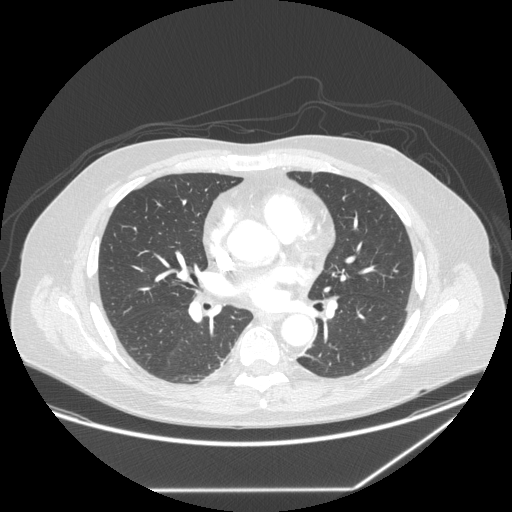
One axial slice (137 of 258, counting up from the lowest) of a chest CT acquired at 120 kVp with the STANDARD kernel; the image is 440 mm wide and the slice is 1.25 mm thick.
Pulmonary nodule, outlined by three of the four readers, one of them on this slice. Box on this slice left=329, top=342, right=332, bottom=346, the one reader's outline on this slice; longest diameter on this slice 3.8 mm. Ratings, median across the readers with their spread, for the whole nodule: texture 5/5 (solid) from all three readers; margin 5/5 (circumscribed) from all three readers; sphericity 5/5 (round) from all three readers; calcification absent from all three readers; internal structure soft tissue from all three readers; median subtlety 3/5 (readers ranged 2–4); malignancy likelihood 3/5 at the median of three readers, spread 2–3. Scale key (1–5): texture non-solid→solid, margin indistinct→circumscribed, sphericity linear→round, subtlety extremely subtle→obvious, malignancy likelihood highly unlikely→highly suspicious of cancer. Box edges are in pixels from the top-left corner of the image.